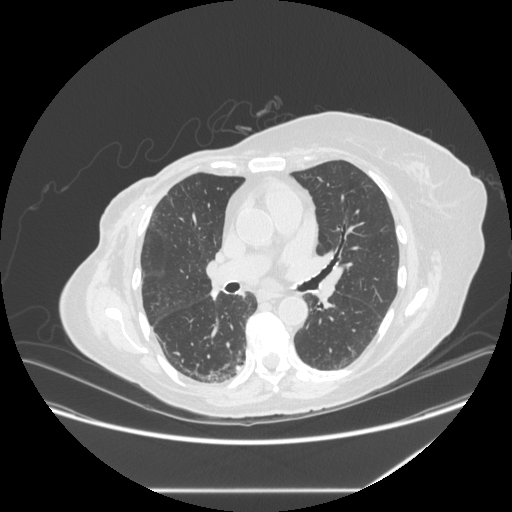
One axial slice (166 of 281, counting up from the lowest) of a chest CT acquired at 120 kVp with the STANDARD kernel; the image is 418 mm wide and the slice is 1.25 mm thick.
Pulmonary nodule at left=235, top=364, right=242, bottom=373 (box = the union of the readers' outlines on this slice), outlined by all four readers; median longest diameter on this slice 5.3 mm (readers' outlines 4.6–7.0 mm). Median ratings and the readers' spread, for the whole nodule: texture 5/5 (solid) from all four readers; margin 5/5 (circumscribed) from all four readers; sphericity 3/5 (ovoid), all four readers agreeing; calcification: central calcification (three), solid calcification (one); internal structure soft tissue, all four readers agreeing; subtlety 4/5 at the median of four readers, spread 2–5; malignancy likelihood 1/5, all four readers agreeing. Scale key (1–5): texture non-solid→solid, margin indistinct→circumscribed, sphericity linear→round, subtlety extremely subtle→obvious, malignancy likelihood highly unlikely→highly suspicious of cancer. Box edges are in pixels from the top-left corner of the image.